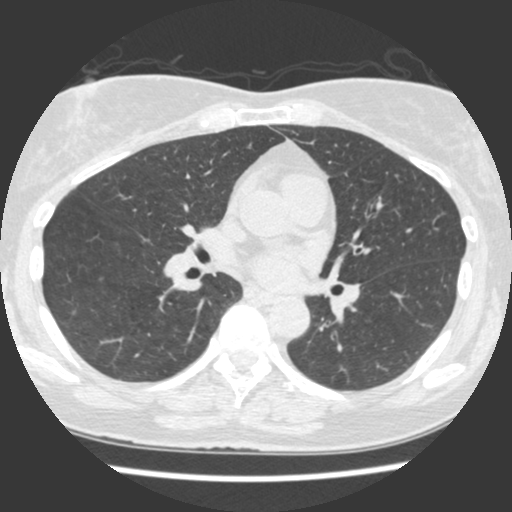
Chest CT, axial plane, 120 kVp, kernel STANDARD. Slice 198/429 from the bottom of the scan; thickness 1.25 mm; image width 300 mm.
Pulmonary nodule outlined by all four readers, three of them on this slice; box left=97, top=276, right=104, bottom=282 (the union of the readers' outlines on this slice); the three outlines give a longest diameter on this slice between 3.2 and 4.5 mm. Ratings across the readers, for the whole nodule: texture from 4/5 to 5/5 (solid) across the four readers; margin from 3/5 to 5/5 (circumscribed) across the four readers; sphericity from 2/5 to 4/5 across the four readers; calcification absent, all four readers agreeing; internal structure soft tissue, all four readers agreeing; subtlety from 3/5 to 5/5 across the four readers; malignancy likelihood 2–4/5 (the readers disagree). Scale key (1–5): texture non-solid→solid, margin indistinct→circumscribed, sphericity linear→round, subtlety extremely subtle→obvious, malignancy likelihood highly unlikely→highly suspicious of cancer. Box edges are in pixels from the top-left corner of the image.